Chest CT, axial plane, 120 kVp, kernel B50f. Slice 588/733 from the bottom of the scan; thickness 0.60 mm; image width 326 mm.
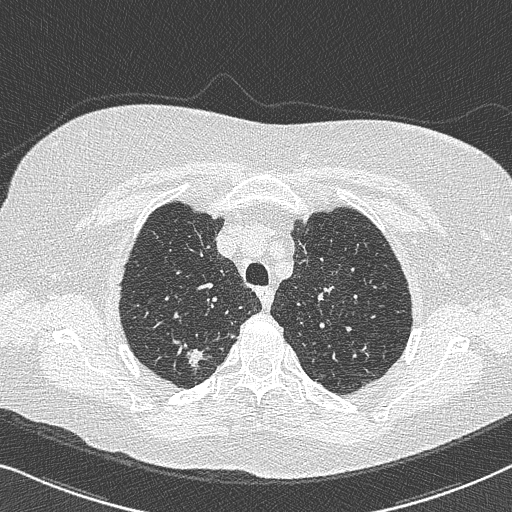
Pulmonary nodule outlined by all four readers; box left=183, top=349, right=209, bottom=369 (the union of the readers' outlines on this slice); longest diameter on this slice 13.8 mm on average over the four outlines (11.5–17.0 mm). The readers' prevailing ratings and who disagreed, for the whole nodule: most readers (three of four) put texture at 5/5 (solid), others 4/5 (one); margin 3/5 by two of four readers; the rest gave 1/5 (indistinct) (one), 4/5 (one); sphericity 3/5 (ovoid) by two of four readers; the rest gave 2/5 (one), 5/5 (round) (one); calcification absent from all four readers; internal structure soft tissue from all four readers; most readers (three of four) put subtlety at 5/5, others 4/5 (one); malignancy likelihood 4/5 by three of four readers; the rest gave 5/5 (one). Scale key (1–5): texture non-solid→solid, margin indistinct→circumscribed, sphericity linear→round, subtlety extremely subtle→obvious, malignancy likelihood highly unlikely→highly suspicious of cancer. Box edges are in pixels from the top-left corner of the image.